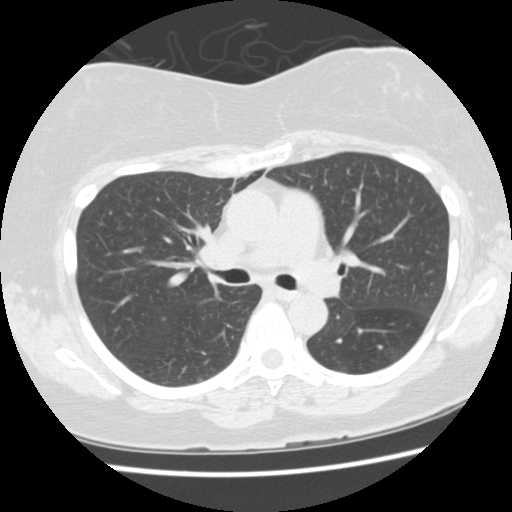
Axial slice 82 of 145 of a chest CT (slice 1 is the lowest), reconstructed with the STANDARD kernel at 120 kVp; 2.50 mm slice thickness and 320 mm image width.
Pulmonary nodule, outlined by two of the four readers. Box on this slice left=198, top=378, right=203, bottom=382, the union of the readers' outlines on this slice; the two outlines give a longest diameter on this slice between 2.3 and 3.4 mm. Ratings across the readers, for the whole nodule: texture 5/5 (solid), both readers agreeing; margin 4/5, both readers agreeing; sphericity from 3/5 (ovoid) to 5/5 (round) across the two readers; calcification absent, both readers agreeing; internal structure soft tissue from both readers; subtlety rated between 2 and 5 out of 5 by the two readers; malignancy likelihood rated between 2 and 3 out of 5 by the two readers. Scale key (1–5): texture non-solid→solid, margin indistinct→circumscribed, sphericity linear→round, subtlety extremely subtle→obvious, malignancy likelihood highly unlikely→highly suspicious of cancer. Box edges are in pixels from the top-left corner of the image.